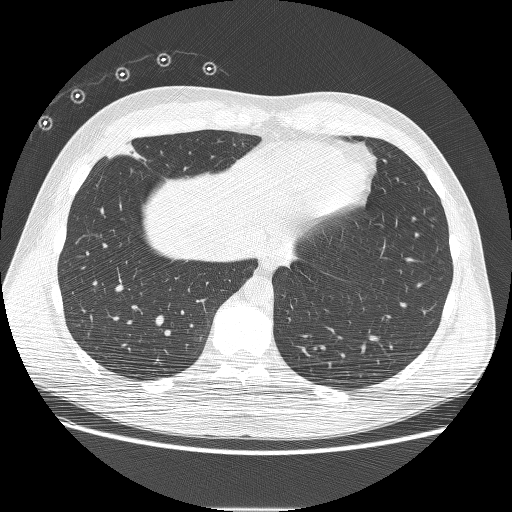
One axial slice (56 of 230, counting up from the lowest) of a chest CT acquired at 120 kVp with the BONE kernel; the image is 375 mm wide and the slice is 1.25 mm thick.
Pulmonary nodule at left=107, top=141, right=142, bottom=161 (box = the union of the readers' outlines on this slice), outlined by all four readers; longest diameter on this slice 24.0 mm on average over the four outlines (22.8–25.0 mm). The readers' prevailing ratings and who disagreed, for the whole nodule: texture 5/5 (solid), all four readers agreeing; margin 5/5 (circumscribed) by two of four readers; the rest gave 3/5 (one), 4/5 (one); sphericity split among the readers: 3/5 (ovoid) (two), 4/5 (two); calcification absent, all four readers agreeing; internal structure soft tissue from all four readers; subtlety 5/5, all four readers agreeing; most readers (three of four) put malignancy likelihood at 5/5, others 4/5 (one). Scale key (1–5): texture non-solid→solid, margin indistinct→circumscribed, sphericity linear→round, subtlety extremely subtle→obvious, malignancy likelihood highly unlikely→highly suspicious of cancer. Box edges are in pixels from the top-left corner of the image.